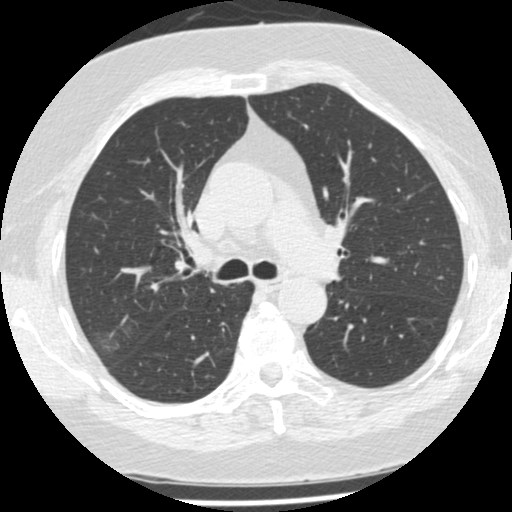
One axial slice (320 of 487, counting up from the lowest) of a chest CT acquired at 120 kVp with the STANDARD kernel; the image is 300 mm wide and the slice is 1.25 mm thick.
Pulmonary nodule, outlined by two of the four readers, one of them on this slice. Box on this slice left=91, top=329, right=120, bottom=356, the one reader's outline on this slice; longest diameter on this slice 18.4 mm. The readers' prevailing ratings and who disagreed, for the whole nodule: texture 3/5 (part-solid) from both readers; margin split among the readers: 1/5 (indistinct) (one), 2/5 (one); sphericity 4/5 from both readers; calcification absent, both readers agreeing; internal structure soft tissue from both readers; subtlety 4/5 from both readers; malignancy likelihood split among the readers: 3/5 (one), 4/5 (one). Scale key (1–5): texture non-solid→solid, margin indistinct→circumscribed, sphericity linear→round, subtlety extremely subtle→obvious, malignancy likelihood highly unlikely→highly suspicious of cancer. Box edges are in pixels from the top-left corner of the image.